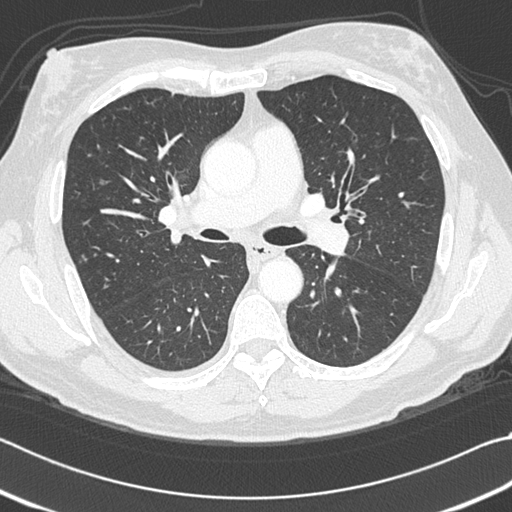
Axial chest CT slice 192 of 312 (counted from the lowest slice); tube voltage 120 kVp, convolution kernel B45f; slices 1.00 mm thick, image width 340 mm.
Two pulmonary nodules are outlined on this slice; from the image's left to its right: (1) Pulmonary nodule outlined by one of the four readers; box left=99, top=179, right=105, bottom=185 (that reader's outline on this slice); longest diameter on this slice 4.8 mm. Ratings by that reader, for the whole nodule: texture 1/5 (non-solid); margin 3/5; sphericity 4/5; calcification absent; internal structure soft tissue; subtlety 1/5; malignancy likelihood 3/5. (2) Pulmonary nodule, outlined by all four readers, one of them on this slice. Box on this slice left=112, top=114, right=116, bottom=120, the one reader's outline on this slice; longest diameter on this slice 4.3 mm. Ratings, by the readers' most common answer with dissent counted, for the whole nodule: texture 5/5 (solid) from all four readers; margin split among the readers: 4/5 (two), 5/5 (circumscribed) (two); sphericity 4/5 by two of four readers; the rest gave 3/5 (ovoid) (one), 5/5 (round) (one); calcification absent from all four readers; internal structure soft tissue, all four readers agreeing; subtlety split among the readers: 3/5 (two), 4/5 (two); malignancy likelihood split among the readers: 2/5 (two), 3/5 (two). Scale key (1–5): texture non-solid→solid, margin indistinct→circumscribed, sphericity linear→round, subtlety extremely subtle→obvious, malignancy likelihood highly unlikely→highly suspicious of cancer. Box edges are in pixels from the top-left corner of the image.